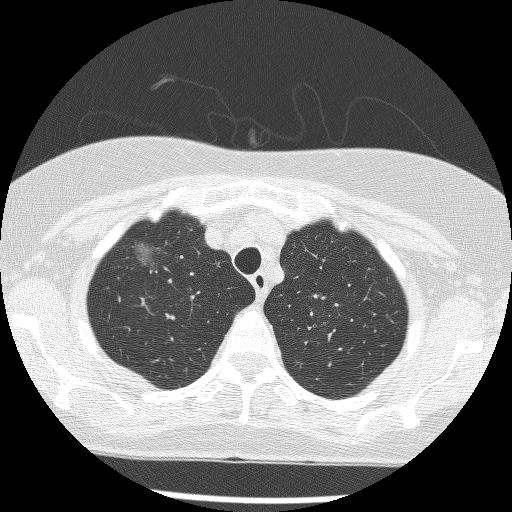
Axial slice 202 of 241 of a chest CT (slice 1 is the lowest), reconstructed with the BONE kernel at 120 kVp; 1.25 mm slice thickness and 300 mm image width.
Pulmonary nodule, outlined by all four readers. Box on this slice left=132, top=241, right=161, bottom=270, the union of the readers' outlines on this slice; longest diameter on this slice 19.3 mm on average over the four outlines (17.7–21.3 mm). The readers' prevailing ratings and who disagreed, for the whole nodule: texture split among the readers: 1/5 (non-solid) (two), 2/5 (two); most readers (three of four) put margin at 2/5, others 3/5 (one); sphericity 3/5 (ovoid) by two of four readers; the rest gave 2/5 (one), 4/5 (one); calcification absent, all four readers agreeing; internal structure soft tissue from all four readers; subtlety split among the readers: 4/5 (two), 5/5 (two); malignancy likelihood 5/5 by three of four readers; the rest gave 3/5 (one). Scale key (1–5): texture non-solid→solid, margin indistinct→circumscribed, sphericity linear→round, subtlety extremely subtle→obvious, malignancy likelihood highly unlikely→highly suspicious of cancer. Box edges are in pixels from the top-left corner of the image.